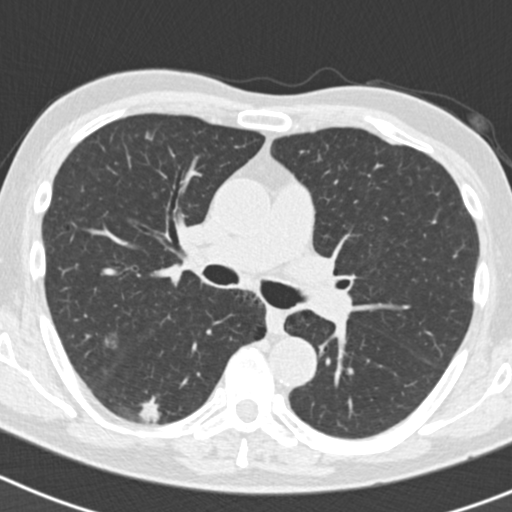
Axial chest CT slice 117 of 186 (counted from the lowest slice); 2.00 mm thick, image width 300 mm. Two pulmonary nodules on this slice, listed from the image's left to its right. (1) Pulmonary nodule at left=145, top=132, right=152, bottom=140 (box = the one reader's outline on this slice), outlined by three of the four readers, one of them on this slice; longest diameter on this slice 5.9 mm. The readers' ratings, as ranges where they differ, for the whole nodule: texture from 4/5 to 5/5 (solid) across the three readers; margin from 4/5 to 5/5 (circumscribed) across the three readers; sphericity from 3/5 (ovoid) to 4/5 across the three readers; calcification absent from all three readers; internal structure soft tissue from all three readers; subtlety 2–4/5 (the readers disagree); malignancy likelihood rated between 2 and 3 out of 5 by the three readers. (2) Pulmonary nodule outlined by three of the four readers; box left=137, top=396, right=162, bottom=423 (the union of the readers' outlines on this slice); median longest diameter on this slice 14.9 mm (readers' outlines 14.9–17.0 mm). Ratings, median across the readers with their spread, for the whole nodule: median texture 4/5 (readers ranged 4/5 to 5/5 (solid)); median margin 3/5 (readers ranged 3/5 to 4/5); median sphericity 3/5 (ovoid) (readers ranged 2/5 to 4/5); calcification absent from all three readers; internal structure soft tissue, all three readers agreeing; subtlety 5/5 at the median of three readers, spread 4–5; malignancy likelihood 5/5 at the median of three readers, spread 3–5. Scale key (1–5): texture non-solid→solid, margin indistinct→circumscribed, sphericity linear→round, subtlety extremely subtle→obvious, malignancy likelihood highly unlikely→highly suspicious of cancer. Box edges are in pixels from the top-left corner of the image.
Acquired at 120 kVp and reconstructed with the B30f kernel.